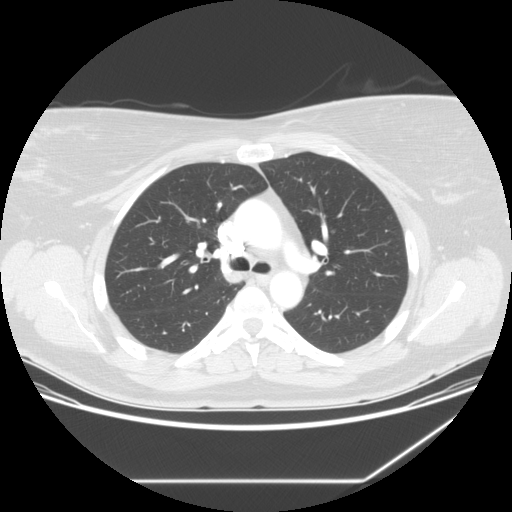
One axial slice (88 of 133, counting up from the lowest) of a chest CT acquired at 120 kVp with the STANDARD kernel; the image is 400 mm wide and the slice is 2.50 mm thick.
No nodule 3 mm or larger was outlined here by any reader.